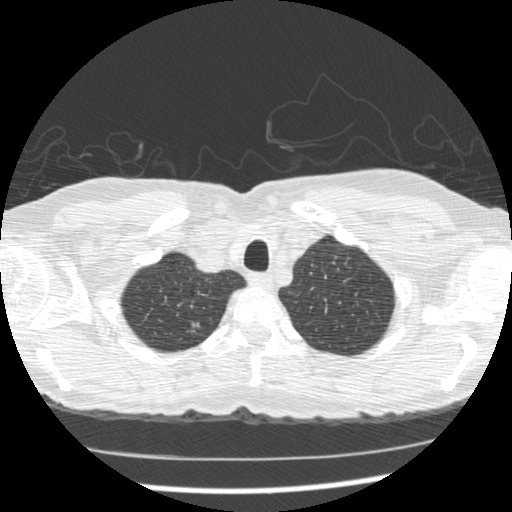
Axial chest CT slice 396 of 449 (counted from the lowest slice); tube voltage 120 kVp, convolution kernel STANDARD; slices 1.25 mm thick, image width 320 mm.
Pulmonary nodule outlined by two of the four readers; box left=191, top=322, right=201, bottom=326 (the union of the readers' outlines on this slice); longest diameter on this slice 6.7 mm on average over the two outlines (6.7 mm). Ratings, by the readers' most common answer with dissent counted, for the whole nodule: texture 3/5 (part-solid), both readers agreeing; margin split among the readers: 3/5 (one), 4/5 (one); sphericity split among the readers: 2/5 (one), 4/5 (one); calcification absent, both readers agreeing; internal structure split among the readers: soft tissue (one), air (one); subtlety 3/5, both readers agreeing; malignancy likelihood split among the readers: 3/5 (one), 4/5 (one). Scale key (1–5): texture non-solid→solid, margin indistinct→circumscribed, sphericity linear→round, subtlety extremely subtle→obvious, malignancy likelihood highly unlikely→highly suspicious of cancer. Box edges are in pixels from the top-left corner of the image.